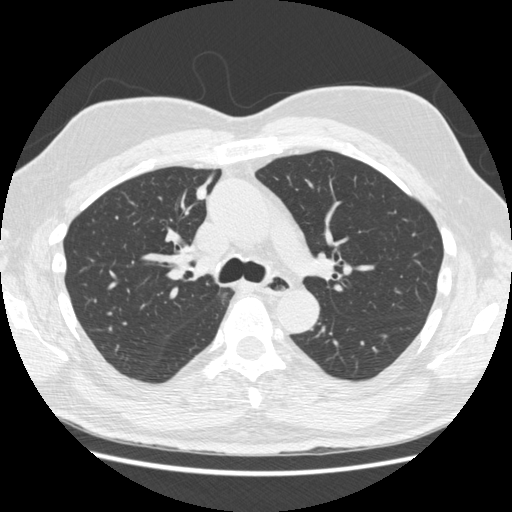
Chest CT, axial plane, 120 kVp, kernel STANDARD. Slice 340/557 from the bottom of the scan; thickness 1.25 mm; image width 360 mm.
Pulmonary nodule, outlined by all four readers. Box on this slice left=195, top=184, right=208, bottom=201, the union of the readers' outlines on this slice; median longest diameter on this slice 11.7 mm (readers' outlines 10.7–12.1 mm). Ratings, median across the readers with their spread, for the whole nodule: texture 5/5 (solid) from all four readers; margin 4/5 at the median of four readers, spread 4/5 to 5/5 (circumscribed); sphericity 3/5 (ovoid) from all four readers; calcification absent, all four readers agreeing; internal structure soft tissue, all four readers agreeing; median subtlety 4.5/5 (readers ranged 3–5); median malignancy likelihood 2.5/5 (readers ranged 1–4). Scale key (1–5): texture non-solid→solid, margin indistinct→circumscribed, sphericity linear→round, subtlety extremely subtle→obvious, malignancy likelihood highly unlikely→highly suspicious of cancer. Box edges are in pixels from the top-left corner of the image.